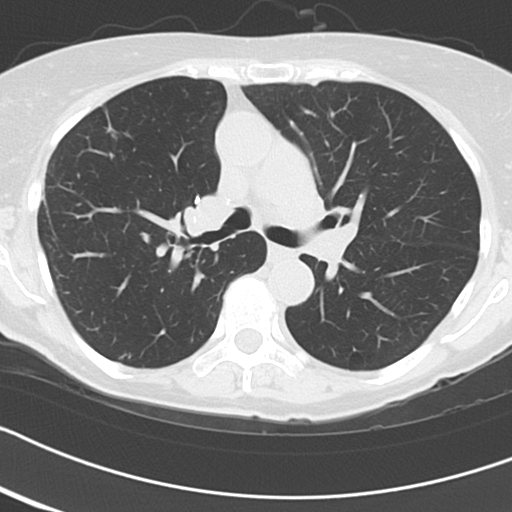
Axial slice 66 of 103 of a chest CT (slice 1 is the lowest), reconstructed with the B45f kernel at 120 kVp; 3.00 mm slice thickness and 290 mm image width.
Pulmonary nodule, outlined by one of the four readers. Box on this slice left=111, top=134, right=115, bottom=139, that reader's outline on this slice; longest diameter on this slice 3.6 mm. Ratings by that reader, for the whole nodule: texture 5/5 (solid); margin 5/5 (circumscribed); sphericity 3/5 (ovoid); calcification absent; internal structure soft tissue; subtlety 3/5; malignancy likelihood 4/5. Scale key (1–5): texture non-solid→solid, margin indistinct→circumscribed, sphericity linear→round, subtlety extremely subtle→obvious, malignancy likelihood highly unlikely→highly suspicious of cancer. Box edges are in pixels from the top-left corner of the image.